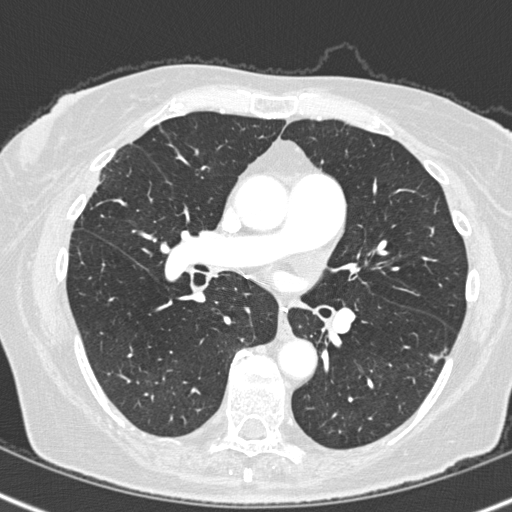
Axial chest CT slice 168 of 308 (counted from the lowest slice); 1.00 mm thick, image width 300 mm. Pulmonary nodule outlined by all four readers, one of them on this slice; box left=428, top=354, right=443, bottom=363 (the one reader's outline on this slice); longest diameter on this slice 9.0 mm. Ratings, median across the readers with their spread, for the whole nodule: median texture 5/5 (solid) (readers ranged 4/5 to 5/5 (solid)); margin 4/5 at the median of four readers, spread 3/5 to 4/5; median sphericity 3.5/5 (readers ranged 3/5 (ovoid) to 5/5 (round)); calcification absent, all four readers agreeing; internal structure soft tissue, all four readers agreeing; subtlety 5/5 at the median of four readers, spread 4–5; malignancy likelihood 4.5/5 at the median of four readers, spread 4–5. Scale key (1–5): texture non-solid→solid, margin indistinct→circumscribed, sphericity linear→round, subtlety extremely subtle→obvious, malignancy likelihood highly unlikely→highly suspicious of cancer. Box edges are in pixels from the top-left corner of the image.
Acquired at 120 kVp and reconstructed with the B45f kernel.